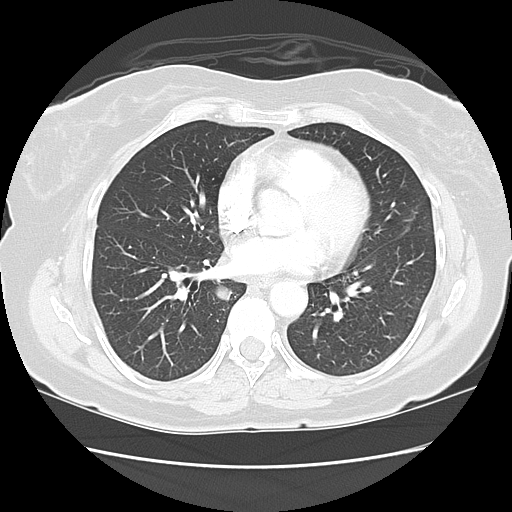
Axial chest CT slice 68 of 130 (counted from the lowest slice); tube voltage 120 kVp, convolution kernel LUNG; slices 2.50 mm thick, image width 340 mm.
Pulmonary nodule at left=214, top=286, right=232, bottom=301 (box = the union of the readers' outlines on this slice), outlined by all four readers; longest diameter on this slice 11.3 mm on average over the four outlines (10.0–12.6 mm). Ratings, by the readers' most common answer with dissent counted, for the whole nodule: texture 5/5 (solid) from all four readers; most readers (three of four) put margin at 5/5 (circumscribed), others 4/5 (one); sphericity split among the readers: 4/5 (two), 5/5 (round) (two); calcification absent, all four readers agreeing; internal structure soft tissue from all four readers; subtlety 5/5, all four readers agreeing; malignancy likelihood 5/5 by three of four readers; the rest gave 2/5 (one). Scale key (1–5): texture non-solid→solid, margin indistinct→circumscribed, sphericity linear→round, subtlety extremely subtle→obvious, malignancy likelihood highly unlikely→highly suspicious of cancer. Box edges are in pixels from the top-left corner of the image.